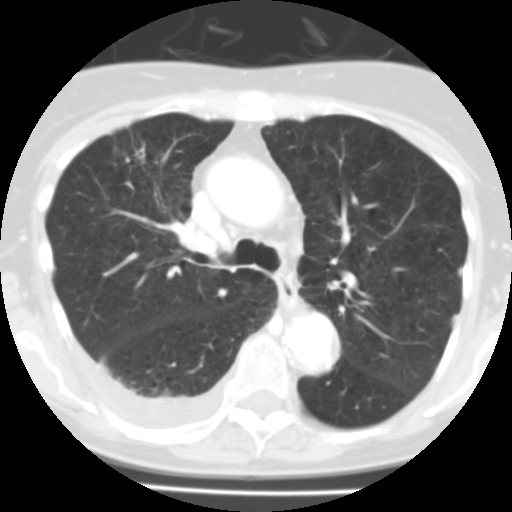
Chest CT, axial plane, 135 kVp, kernel FC01. Slice 66/100 from the bottom of the scan; thickness 3.00 mm; image width 276 mm.
Pulmonary nodule at left=114, top=134, right=146, bottom=173 (box = the union of the readers' outlines on this slice), outlined by all four readers, two of them on this slice; the two outlines give a longest diameter on this slice between 7.7 and 21.6 mm. The readers' ratings, as ranges where they differ, for the whole nodule: texture from 4/5 to 5/5 (solid) across the four readers; margin from 1/5 (indistinct) to 4/5 across the four readers; sphericity from 3/5 (ovoid) to 5/5 (round) across the four readers; calcification absent, all four readers agreeing; internal structure soft tissue, all four readers agreeing; subtlety 5/5, all four readers agreeing; malignancy likelihood rated between 4 and 5 out of 5 by the four readers. Scale key (1–5): texture non-solid→solid, margin indistinct→circumscribed, sphericity linear→round, subtlety extremely subtle→obvious, malignancy likelihood highly unlikely→highly suspicious of cancer. Box edges are in pixels from the top-left corner of the image.